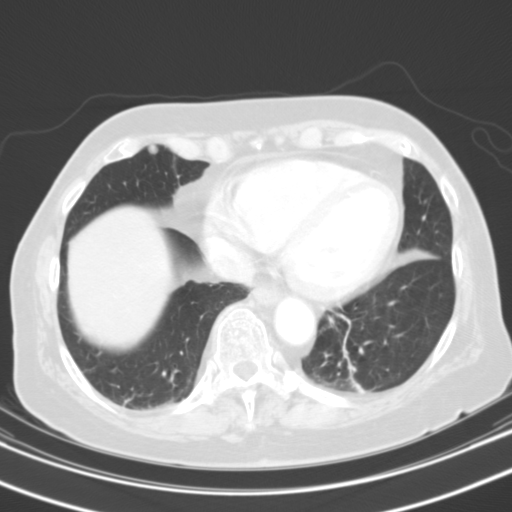
Axial chest CT slice 37 of 109 (counted from the lowest slice); 3.00 mm thick, image width 322 mm. Pulmonary nodule, outlined by all four readers. Box on this slice left=147, top=144, right=159, bottom=154, the union of the readers' outlines on this slice; longest diameter on this slice 7.0–8.6 mm across the four outlines. Ratings across the readers, for the whole nodule: texture from 3/5 (part-solid) to 5/5 (solid) across the four readers; margin from 4/5 to 5/5 (circumscribed) across the four readers; sphericity from 4/5 to 5/5 (round) across the four readers; calcification absent, all four readers agreeing; internal structure soft tissue from all four readers; subtlety 3–5/5 (the readers disagree); malignancy likelihood rated between 2 and 5 out of 5 by the four readers. Scale key (1–5): texture non-solid→solid, margin indistinct→circumscribed, sphericity linear→round, subtlety extremely subtle→obvious, malignancy likelihood highly unlikely→highly suspicious of cancer. Box edges are in pixels from the top-left corner of the image.
Scan settings: 130 kVp, B31s reconstruction kernel.